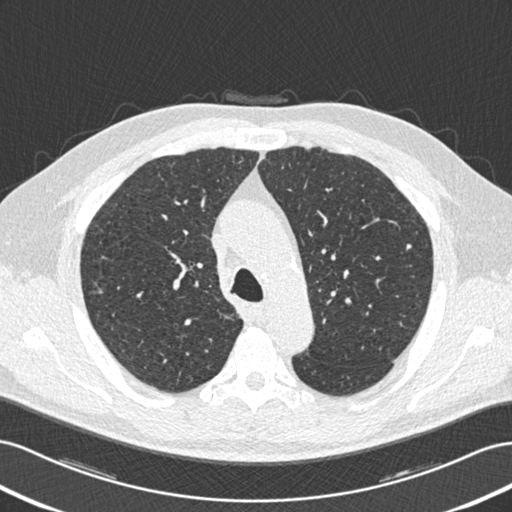
Slice 376/506 of a chest CT, counting up from the lowest; image width 358 mm, slice thickness 0.75 mm. Pulmonary nodule, outlined by two of the four readers. Box on this slice left=406, top=244, right=412, bottom=250, the union of the readers' outlines on this slice; median longest diameter on this slice 4.4 mm (readers' outlines 4.1–4.7 mm). Ratings, median across the readers with their spread, for the whole nodule: texture 5/5 (solid) from both readers; margin 5/5 (circumscribed), both readers agreeing; sphericity 5/5 (round), both readers agreeing; calcification split among the readers: solid calcification (one), absent (one); internal structure soft tissue from both readers; median subtlety 2.5/5 (readers ranged 2–3); malignancy likelihood 1.5/5 at the median of two readers, spread 1–2. Scale key (1–5): texture non-solid→solid, margin indistinct→circumscribed, sphericity linear→round, subtlety extremely subtle→obvious, malignancy likelihood highly unlikely→highly suspicious of cancer. Box edges are in pixels from the top-left corner of the image.
Tube voltage 120 kVp; convolution kernel B30f.